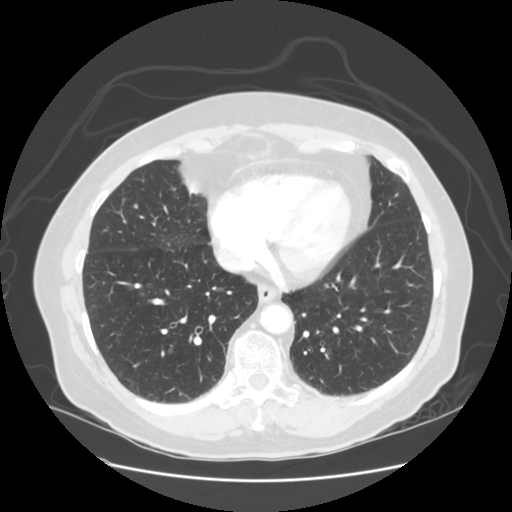
This is axial slice 45 of 128 (slice 1 is the lowest) of a chest CT; the image is 380 mm wide and the slice is 2.50 mm thick. Pulmonary nodule at left=133, top=203, right=139, bottom=209 (box = the union of the readers' outlines on this slice), outlined by three of the four readers; longest diameter on this slice 5.0 mm on average over the three outlines (4.8–5.4 mm). Ratings, by the readers' most common answer with dissent counted, for the whole nodule: most readers (two of three) put texture at 5/5 (solid), others 4/5 (one); margin 5/5 (circumscribed) by two of three readers; the rest gave 4/5 (one); sphericity 5/5 (round) by two of three readers; the rest gave 4/5 (one); calcification absent from all three readers; internal structure soft tissue, all three readers agreeing; subtlety 3/5 by two of three readers; the rest gave 4/5 (one); most readers (two of three) put malignancy likelihood at 3/5, others 2/5 (one). Scale key (1–5): texture non-solid→solid, margin indistinct→circumscribed, sphericity linear→round, subtlety extremely subtle→obvious, malignancy likelihood highly unlikely→highly suspicious of cancer. Box edges are in pixels from the top-left corner of the image.
Tube voltage 120 kVp; convolution kernel STANDARD.